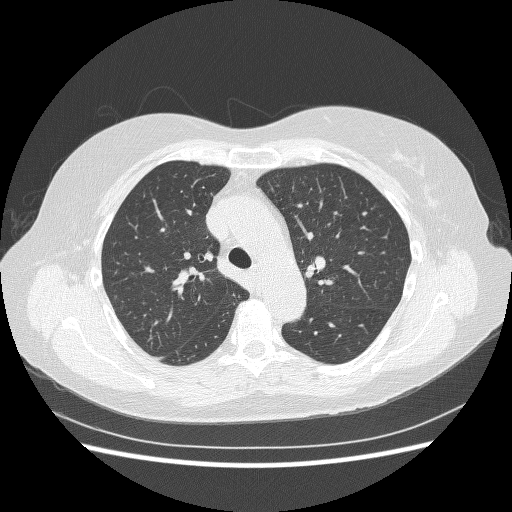
Axial slice 175 of 240 of a chest CT (slice 1 is the lowest), reconstructed with the BONE kernel at 120 kVp; 1.25 mm slice thickness and 360 mm image width.
Pulmonary nodule at left=361, top=211, right=368, bottom=217 (box = the union of the readers' outlines on this slice), outlined by two of the four readers; the two outlines give a longest diameter on this slice between 4.7 and 5.4 mm. The readers' ratings, as ranges where they differ, for the whole nodule: texture 5/5 (solid), both readers agreeing; margin 4/5, both readers agreeing; sphericity from 2/5 to 3/5 (ovoid) across the two readers; calcification absent, both readers agreeing; internal structure soft tissue from both readers; subtlety rated between 1 and 2 out of 5 by the two readers; malignancy likelihood 2–3/5 (the readers disagree). Scale key (1–5): texture non-solid→solid, margin indistinct→circumscribed, sphericity linear→round, subtlety extremely subtle→obvious, malignancy likelihood highly unlikely→highly suspicious of cancer. Box edges are in pixels from the top-left corner of the image.